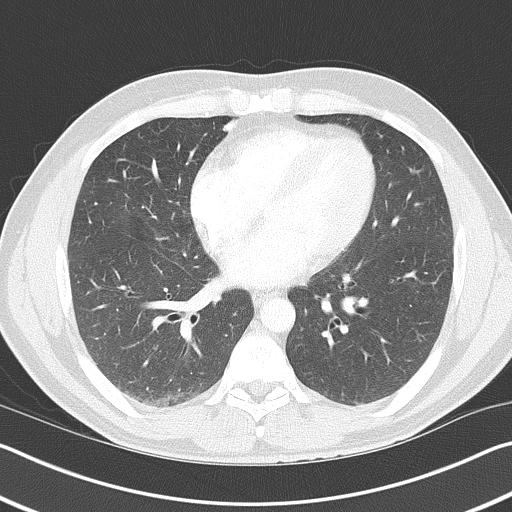
Axial slice 202 of 368 of a chest CT (slice 1 is the lowest), reconstructed with the B70f kernel at 120 kVp; 2.00 mm slice thickness and 338 mm image width.
Pulmonary nodule outlined by one of the four readers; box left=223, top=119, right=236, bottom=132 (that reader's outline on this slice); longest diameter on this slice 10.8 mm. Ratings by that reader, for the whole nodule: texture 5/5 (solid); margin 5/5 (circumscribed); sphericity 5/5 (round); calcification solid calcification; internal structure soft tissue; subtlety 5/5; malignancy likelihood 1/5. Scale key (1–5): texture non-solid→solid, margin indistinct→circumscribed, sphericity linear→round, subtlety extremely subtle→obvious, malignancy likelihood highly unlikely→highly suspicious of cancer. Box edges are in pixels from the top-left corner of the image.